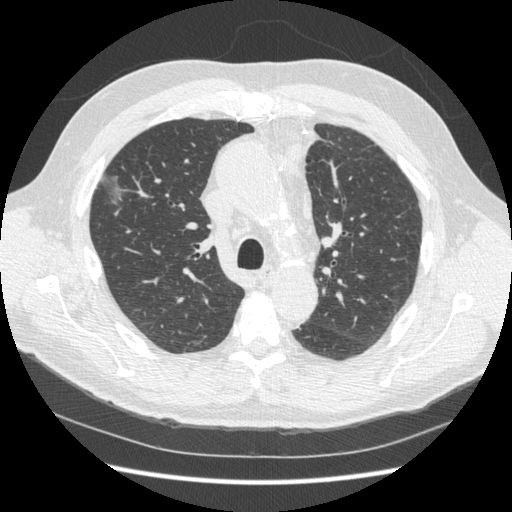
One axial slice (235 of 369, counting up from the lowest) of a chest CT acquired at 120 kVp with the STANDARD kernel; the image is 360 mm wide and the slice is 1.25 mm thick.
Pulmonary nodule, outlined by one of the four readers. Box on this slice left=102, top=175, right=125, bottom=204, that reader's outline on this slice; longest diameter on this slice 22.3 mm. That reader's ratings, for the whole nodule: texture 1/5 (non-solid); margin 1/5 (indistinct); sphericity 3/5 (ovoid); calcification absent; internal structure soft tissue; subtlety 3/5; malignancy likelihood 3/5. Scale key (1–5): texture non-solid→solid, margin indistinct→circumscribed, sphericity linear→round, subtlety extremely subtle→obvious, malignancy likelihood highly unlikely→highly suspicious of cancer. Box edges are in pixels from the top-left corner of the image.